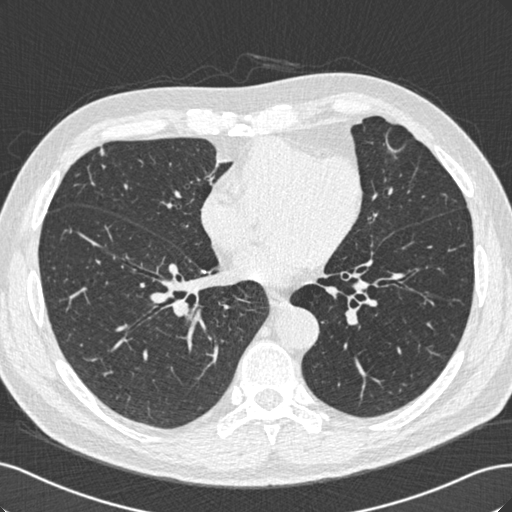
Slice 277/529 of a chest CT, counting up from the lowest; image width 360 mm, slice thickness 0.75 mm. Pulmonary nodule, outlined by one of the four readers. Box on this slice left=99, top=147, right=105, bottom=156, that reader's outline on this slice; longest diameter on this slice 6.7 mm. That reader's ratings, for the whole nodule: texture 5/5 (solid); margin 3/5; sphericity 3/5 (ovoid); calcification absent; internal structure soft tissue; subtlety 3/5; malignancy likelihood 2/5. Scale key (1–5): texture non-solid→solid, margin indistinct→circumscribed, sphericity linear→round, subtlety extremely subtle→obvious, malignancy likelihood highly unlikely→highly suspicious of cancer. Box edges are in pixels from the top-left corner of the image.
Acquired at 120 kVp and reconstructed with the B30f kernel.